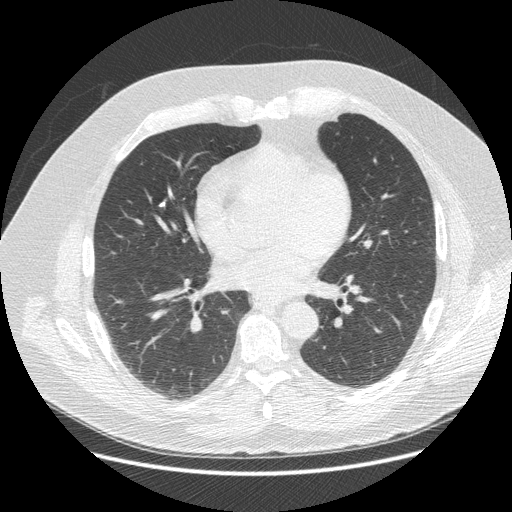
Slice 242/477 of a chest CT, counting up from the lowest; image width 400 mm, slice thickness 1.25 mm. Pulmonary nodule at left=156, top=201, right=166, bottom=208 (box = the union of the readers' outlines on this slice), outlined by all four readers; median longest diameter on this slice 4.4 mm (readers' outlines 3.3–8.7 mm). Ratings, median across the readers with their spread, for the whole nodule: median texture 5/5 (solid) (readers ranged 4/5 to 5/5 (solid)); margin 5/5 (circumscribed) at the median of four readers, spread 4/5 to 5/5 (circumscribed); median sphericity 3/5 (ovoid) (readers ranged 2/5 to 4/5); calcification: solid calcification (three), absent (one); internal structure soft tissue, all four readers agreeing; subtlety 5/5, all four readers agreeing; malignancy likelihood 1/5 at the median of four readers, spread 1–4. Scale key (1–5): texture non-solid→solid, margin indistinct→circumscribed, sphericity linear→round, subtlety extremely subtle→obvious, malignancy likelihood highly unlikely→highly suspicious of cancer. Box edges are in pixels from the top-left corner of the image.
Acquired at 120 kVp and reconstructed with the STANDARD kernel.